Axial slice 101 of 133 of a chest CT (slice 1 is the lowest), reconstructed with the LUNG kernel at 120 kVp; 2.50 mm slice thickness and 320 mm image width.
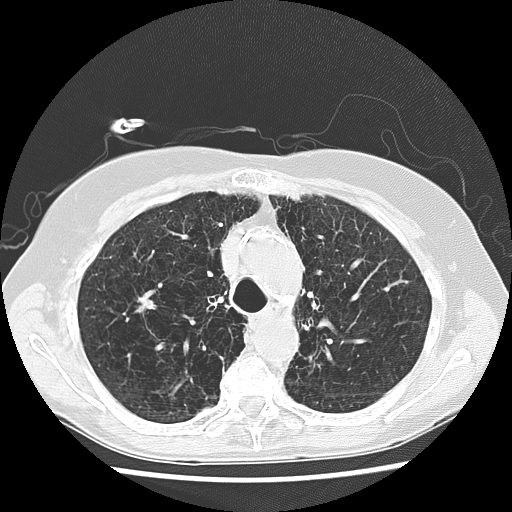
Pulmonary nodule at left=137, top=298, right=156, bottom=312 (box = the union of the readers' outlines on this slice), outlined by all four readers; longest diameter on this slice 9.8–12.3 mm across the four outlines. The readers' ratings, as ranges where they differ, for the whole nodule: texture 5/5 (solid), all four readers agreeing; margin from 1/5 (indistinct) to 4/5 across the four readers; sphericity from 2/5 to 3/5 (ovoid) across the four readers; calcification absent from all four readers; internal structure soft tissue, all four readers agreeing; subtlety from 3/5 to 5/5 across the four readers; malignancy likelihood rated between 3 and 5 out of 5 by the four readers. Scale key (1–5): texture non-solid→solid, margin indistinct→circumscribed, sphericity linear→round, subtlety extremely subtle→obvious, malignancy likelihood highly unlikely→highly suspicious of cancer. Box edges are in pixels from the top-left corner of the image.